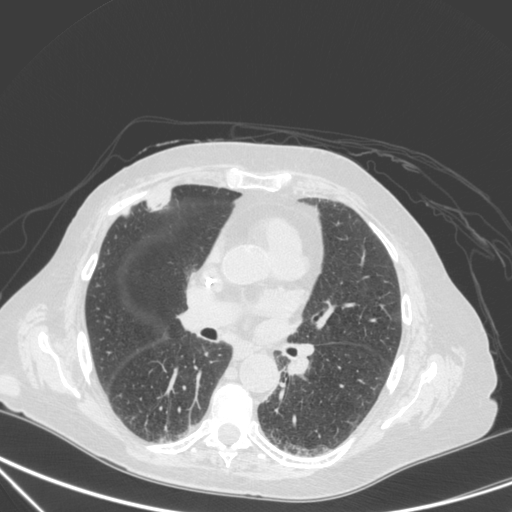
Axial chest CT slice 175 of 350 (counted from the lowest slice); 1.50 mm thick, image width 371 mm. Two pulmonary nodules are outlined on this slice; from the image's left to its right: (1) Pulmonary nodule at left=123, top=210, right=130, bottom=217 (box = that reader's outline on this slice), outlined by one of the four readers; longest diameter on this slice 6.1 mm. That reader's ratings, for the whole nodule: texture 5/5 (solid); margin 4/5; sphericity 4/5; calcification absent; internal structure soft tissue; subtlety 5/5; malignancy likelihood 4/5. (2) Pulmonary nodule, outlined by one of the four readers. Box on this slice left=147, top=190, right=171, bottom=211, that reader's outline on this slice; longest diameter on this slice 21.1 mm. Ratings by that reader, for the whole nodule: texture 5/5 (solid); margin 4/5; sphericity 2/5; calcification absent; internal structure soft tissue; subtlety 5/5; malignancy likelihood 4/5. Scale key (1–5): texture non-solid→solid, margin indistinct→circumscribed, sphericity linear→round, subtlety extremely subtle→obvious, malignancy likelihood highly unlikely→highly suspicious of cancer. Box edges are in pixels from the top-left corner of the image.
Acquired at 120 kVp and reconstructed with the C kernel.